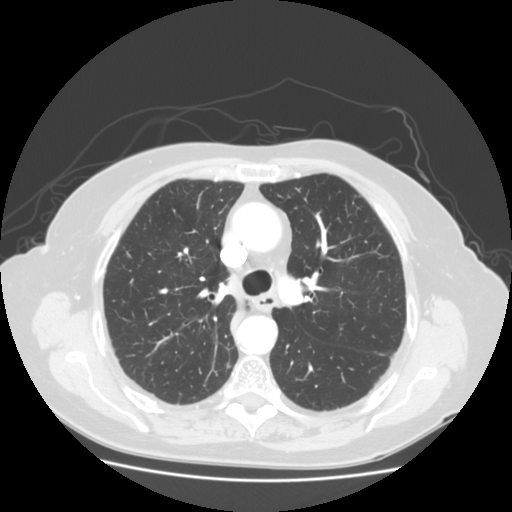
Axial chest CT slice 82 of 119 (counted from the lowest slice); tube voltage 120 kVp, convolution kernel STANDARD; slices 2.50 mm thick, image width 360 mm.
Pulmonary nodule outlined by two of the four readers; box left=225, top=362, right=231, bottom=369 (the union of the readers' outlines on this slice); the two outlines give a longest diameter on this slice of 5.1 mm. The readers' ratings, as ranges where they differ, for the whole nodule: texture from 3/5 (part-solid) to 5/5 (solid) across the two readers; margin from 1/5 (indistinct) to 4/5 across the two readers; sphericity 3/5 (ovoid), both readers agreeing; calcification absent, both readers agreeing; internal structure soft tissue from both readers; subtlety 3/5, both readers agreeing; malignancy likelihood 3/5 from both readers. Scale key (1–5): texture non-solid→solid, margin indistinct→circumscribed, sphericity linear→round, subtlety extremely subtle→obvious, malignancy likelihood highly unlikely→highly suspicious of cancer. Box edges are in pixels from the top-left corner of the image.